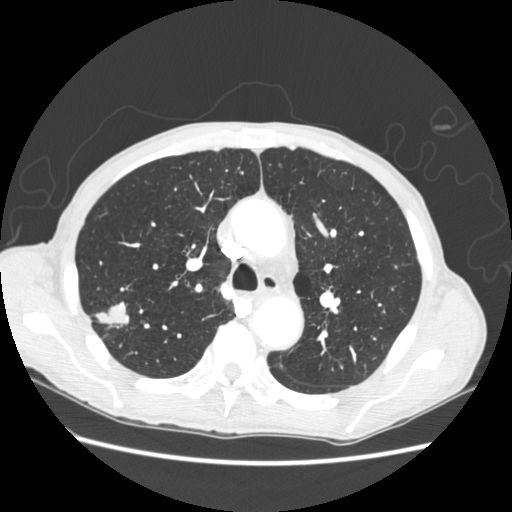
One axial slice (166 of 248, counting up from the lowest) of a chest CT acquired at 120 kVp with the STANDARD kernel; the image is 360 mm wide and the slice is 1.25 mm thick.
Pulmonary nodule, outlined by all four readers. Box on this slice left=93, top=300, right=131, bottom=328, the union of the readers' outlines on this slice; longest diameter on this slice 25.2 mm on average over the four outlines (24.3–27.5 mm). Ratings, by the readers' most common answer with dissent counted, for the whole nodule: texture 5/5 (solid) from all four readers; margin 5/5 (circumscribed) by two of four readers; the rest gave 2/5 (one), 4/5 (one); sphericity 3/5 (ovoid) by three of four readers; the rest gave 4/5 (one); calcification absent, all four readers agreeing; internal structure soft tissue from all four readers; subtlety 5/5 from all four readers; malignancy likelihood 5/5 by three of four readers; the rest gave 3/5 (one). Scale key (1–5): texture non-solid→solid, margin indistinct→circumscribed, sphericity linear→round, subtlety extremely subtle→obvious, malignancy likelihood highly unlikely→highly suspicious of cancer. Box edges are in pixels from the top-left corner of the image.